Chest CT, axial plane, 135 kVp, kernel FC01. Slice 76/99 from the bottom of the scan; thickness 3.00 mm; image width 300 mm.
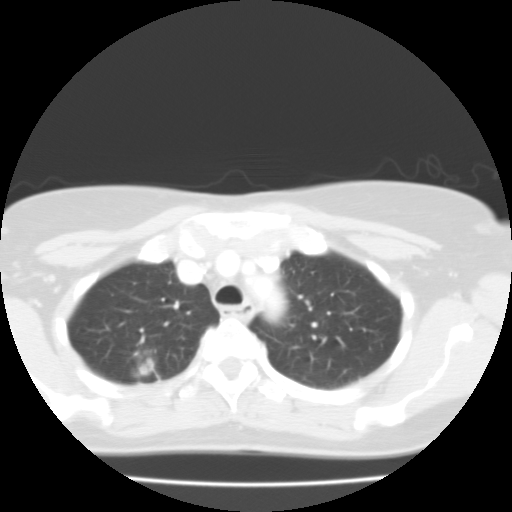
Pulmonary nodule outlined by all four readers; box left=134, top=356, right=160, bottom=378 (the union of the readers' outlines on this slice); longest diameter on this slice 10.8–15.8 mm across the four outlines. Ratings across the readers, for the whole nodule: texture 5/5 (solid), all four readers agreeing; margin from 4/5 to 5/5 (circumscribed) across the four readers; sphericity from 4/5 to 5/5 (round) across the four readers; calcification absent, all four readers agreeing; internal structure soft tissue, all four readers agreeing; subtlety rated between 3 and 5 out of 5 by the four readers; malignancy likelihood rated between 2 and 5 out of 5 by the four readers. Scale key (1–5): texture non-solid→solid, margin indistinct→circumscribed, sphericity linear→round, subtlety extremely subtle→obvious, malignancy likelihood highly unlikely→highly suspicious of cancer. Box edges are in pixels from the top-left corner of the image.